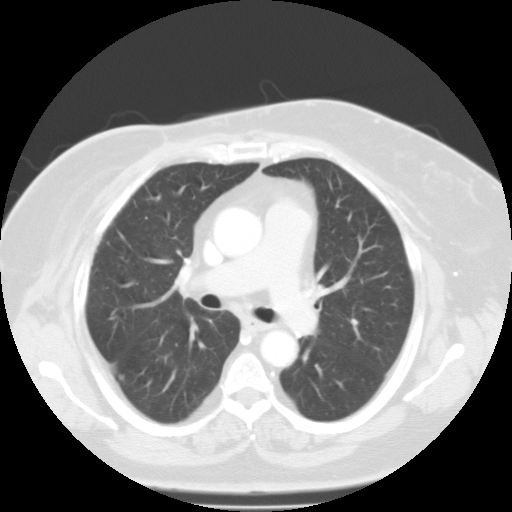
Slice 74/110 of a chest CT, counting up from the lowest; image width 375 mm, slice thickness 3.00 mm. Pulmonary nodule at left=118, top=374, right=124, bottom=381 (box = the union of the readers' outlines on this slice), outlined by two of the four readers; longest diameter on this slice 2.1–5.9 mm across the two outlines. Ratings across the readers, for the whole nodule: texture 5/5 (solid), both readers agreeing; margin 4/5 from both readers; sphericity 5/5 (round), both readers agreeing; calcification absent from both readers; internal structure soft tissue, both readers agreeing; subtlety from 4/5 to 5/5 across the two readers; malignancy likelihood 3/5 from both readers. Scale key (1–5): texture non-solid→solid, margin indistinct→circumscribed, sphericity linear→round, subtlety extremely subtle→obvious, malignancy likelihood highly unlikely→highly suspicious of cancer. Box edges are in pixels from the top-left corner of the image.
Acquired at 135 kVp and reconstructed with the FC01 kernel.